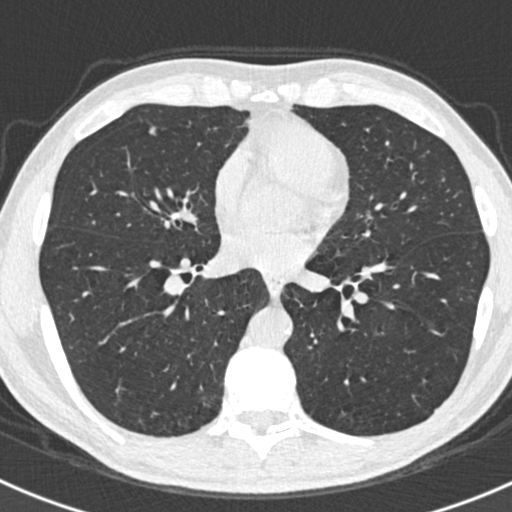
Axial slice 291 of 538 of a chest CT (slice 1 is the lowest), reconstructed with the B30f kernel at 120 kVp; 0.75 mm slice thickness and 310 mm image width.
Pulmonary nodule outlined by all four readers; box left=148, top=125, right=158, bottom=136 (the union of the readers' outlines on this slice); median longest diameter on this slice 6.2 mm (readers' outlines 4.4–7.1 mm). Median ratings and the readers' spread, for the whole nodule: median texture 5/5 (solid) (readers ranged 4/5 to 5/5 (solid)); median margin 3.5/5 (readers ranged 3/5 to 5/5 (circumscribed)); sphericity 3/5 (ovoid) at the median of four readers, spread 2/5 to 4/5; calcification absent, all four readers agreeing; internal structure soft tissue, all four readers agreeing; median subtlety 3.5/5 (readers ranged 3–4); malignancy likelihood 2/5 at the median of four readers, spread 1–3. Scale key (1–5): texture non-solid→solid, margin indistinct→circumscribed, sphericity linear→round, subtlety extremely subtle→obvious, malignancy likelihood highly unlikely→highly suspicious of cancer. Box edges are in pixels from the top-left corner of the image.